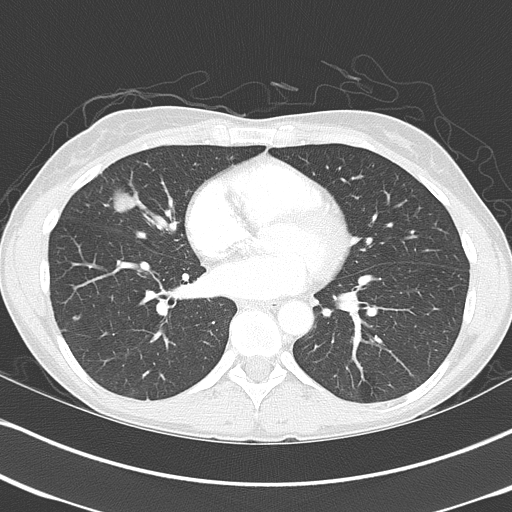
One axial slice (189 of 368, counting up from the lowest) of a chest CT acquired at 120 kVp with the B70f kernel; the image is 319 mm wide and the slice is 2.00 mm thick.
Pulmonary nodule at left=112, top=187, right=138, bottom=214 (box = the union of the readers' outlines on this slice), outlined by all four readers; the four outlines give a longest diameter on this slice between 15.2 and 18.3 mm. The readers' ratings, as ranges where they differ, for the whole nodule: texture 5/5 (solid) from all four readers; margin from 2/5 to 5/5 (circumscribed) across the four readers; sphericity from 2/5 to 3/5 (ovoid) across the four readers; calcification split among the readers: laminated calcification (one), absent (one), popcorn calcification (one), non-central calcification (one); internal structure soft tissue, all four readers agreeing; subtlety 5/5, all four readers agreeing; malignancy likelihood from 1/5 to 5/5 across the four readers. Scale key (1–5): texture non-solid→solid, margin indistinct→circumscribed, sphericity linear→round, subtlety extremely subtle→obvious, malignancy likelihood highly unlikely→highly suspicious of cancer. Box edges are in pixels from the top-left corner of the image.